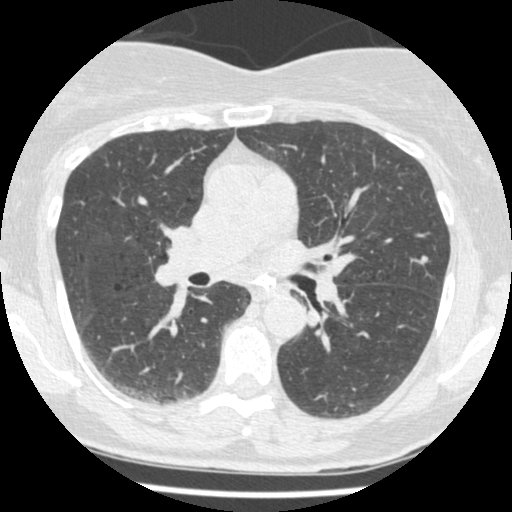
One axial slice (282 of 465, counting up from the lowest) of a chest CT acquired at 120 kVp with the STANDARD kernel; the image is 300 mm wide and the slice is 1.25 mm thick.
Pulmonary nodule, outlined by all four readers. Box on this slice left=420, top=255, right=429, bottom=263, the union of the readers' outlines on this slice; longest diameter on this slice 4.9 mm on average over the four outlines (4.2–5.2 mm). Ratings, by the readers' most common answer with dissent counted, for the whole nodule: texture 5/5 (solid), all four readers agreeing; margin split among the readers: 4/5 (two), 5/5 (circumscribed) (two); most readers (three of four) put sphericity at 4/5, others 3/5 (ovoid) (one); calcification absent from all four readers; internal structure soft tissue from all four readers; subtlety 3/5 by two of four readers; the rest gave 2/5 (one), 4/5 (one); malignancy likelihood 3/5 by three of four readers; the rest gave 2/5 (one). Scale key (1–5): texture non-solid→solid, margin indistinct→circumscribed, sphericity linear→round, subtlety extremely subtle→obvious, malignancy likelihood highly unlikely→highly suspicious of cancer. Box edges are in pixels from the top-left corner of the image.